Axial slice 114 of 153 of a chest CT (slice 1 is the lowest), reconstructed with the B31f kernel at 120 kVp; 3.00 mm slice thickness and 428 mm image width.
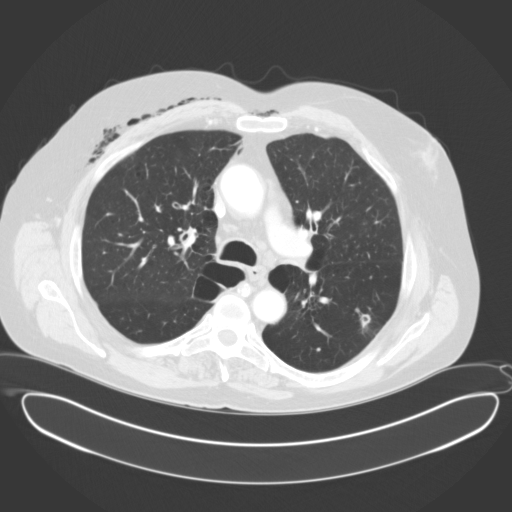
Pulmonary nodule outlined by one of the four readers; box left=361, top=314, right=370, bottom=328 (that reader's outline on this slice); longest diameter on this slice 13.5 mm. That reader's ratings, for the whole nodule: texture 3/5 (part-solid); margin 3/5; sphericity 2/5; calcification absent; internal structure air; subtlety 4/5; malignancy likelihood 3/5. Scale key (1–5): texture non-solid→solid, margin indistinct→circumscribed, sphericity linear→round, subtlety extremely subtle→obvious, malignancy likelihood highly unlikely→highly suspicious of cancer. Box edges are in pixels from the top-left corner of the image.